Axial chest CT slice 94 of 477 (counted from the lowest slice); tube voltage 120 kVp, convolution kernel STANDARD; slices 1.25 mm thick, image width 360 mm.
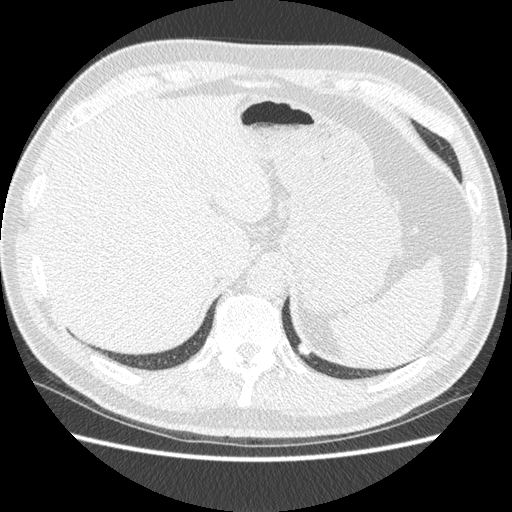
Pulmonary nodule at left=297, top=342, right=310, bottom=357 (box = the union of the readers' outlines on this slice), outlined by all four readers; median longest diameter on this slice 10.8 mm (readers' outlines 9.8–12.0 mm). Ratings, median across the readers with their spread, for the whole nodule: texture 5/5 (solid), all four readers agreeing; median margin 4/5 (readers ranged 4/5 to 5/5 (circumscribed)); median sphericity 3.5/5 (readers ranged 3/5 (ovoid) to 5/5 (round)); calcification split among the readers: solid calcification (one), non-central calcification (one), central calcification (one), absent (one); internal structure soft tissue, all four readers agreeing; median subtlety 4/5 (readers ranged 3–5); median malignancy likelihood 1.5/5 (readers ranged 1–2). Scale key (1–5): texture non-solid→solid, margin indistinct→circumscribed, sphericity linear→round, subtlety extremely subtle→obvious, malignancy likelihood highly unlikely→highly suspicious of cancer. Box edges are in pixels from the top-left corner of the image.